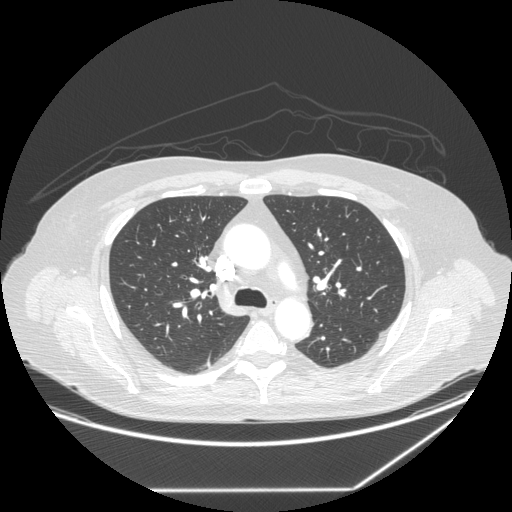
This is axial slice 173 of 258 (slice 1 is the lowest) of a chest CT; the image is 440 mm wide and the slice is 1.25 mm thick. Pulmonary nodule at left=187, top=215, right=192, bottom=221 (box = the one reader's outline on this slice), outlined by all four readers, one of them on this slice; longest diameter on this slice 5.8 mm. The readers' ratings, as ranges where they differ, for the whole nodule: texture 5/5 (solid) from all four readers; margin from 4/5 to 5/5 (circumscribed) across the four readers; sphericity from 3/5 (ovoid) to 5/5 (round) across the four readers; calcification absent from all four readers; internal structure soft tissue from all four readers; subtlety rated between 3 and 5 out of 5 by the four readers; malignancy likelihood from 2/5 to 4/5 across the four readers. Scale key (1–5): texture non-solid→solid, margin indistinct→circumscribed, sphericity linear→round, subtlety extremely subtle→obvious, malignancy likelihood highly unlikely→highly suspicious of cancer. Box edges are in pixels from the top-left corner of the image.
Scan settings: 120 kVp, STANDARD reconstruction kernel.